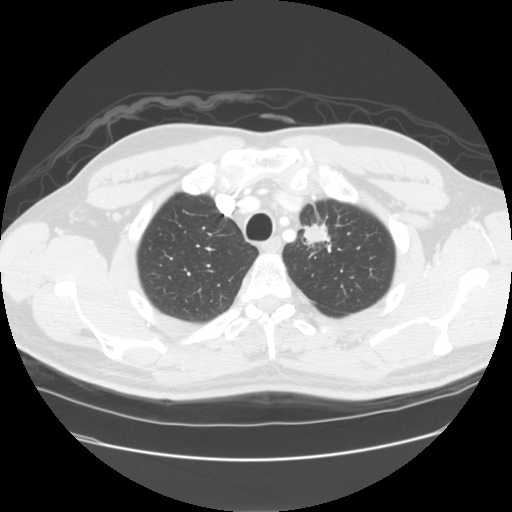
Axial chest CT slice 117 of 137 (counted from the lowest slice); tube voltage 120 kVp, convolution kernel STANDARD; slices 2.50 mm thick, image width 380 mm.
Pulmonary nodule outlined by all four readers; box left=303, top=218, right=331, bottom=252 (the union of the readers' outlines on this slice); median longest diameter on this slice 23.5 mm (readers' outlines 22.0–28.9 mm). Median ratings and the readers' spread, for the whole nodule: median texture 5/5 (solid) (readers ranged 4/5 to 5/5 (solid)); median margin 3.5/5 (readers ranged 2/5 to 4/5); sphericity 3.5/5 at the median of four readers, spread 3/5 (ovoid) to 5/5 (round); calcification absent, all four readers agreeing; internal structure soft tissue, all four readers agreeing; subtlety 5/5 from all four readers; median malignancy likelihood 5/5 (readers ranged 4–5). Scale key (1–5): texture non-solid→solid, margin indistinct→circumscribed, sphericity linear→round, subtlety extremely subtle→obvious, malignancy likelihood highly unlikely→highly suspicious of cancer. Box edges are in pixels from the top-left corner of the image.